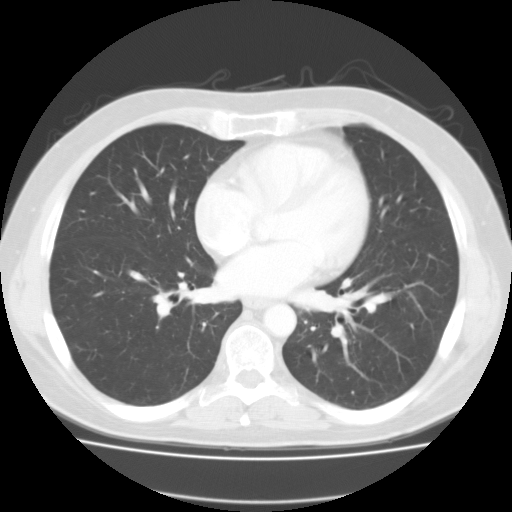
One axial slice (67 of 127, counting up from the lowest) of a chest CT acquired at 135 kVp with the FC01 kernel; the image is 384 mm wide and the slice is 3.00 mm thick.
No nodule of 3 mm or larger was outlined by any of the four readers on this slice.